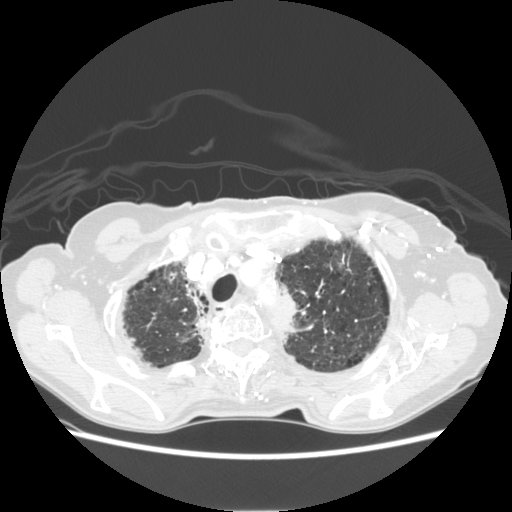
One axial slice (108 of 131, counting up from the lowest) of a chest CT acquired at 120 kVp with the STANDARD kernel; the image is 360 mm wide and the slice is 2.50 mm thick.
Pulmonary nodule outlined by all four readers, one of them on this slice; box left=338, top=261, right=343, bottom=271 (the one reader's outline on this slice); longest diameter on this slice 7.2 mm. The readers' ratings, as ranges where they differ, for the whole nodule: texture 5/5 (solid) from all four readers; margin from 3/5 to 5/5 (circumscribed) across the four readers; sphericity from 3/5 (ovoid) to 5/5 (round) across the four readers; calcification absent from all four readers; internal structure soft tissue from all four readers; subtlety rated between 3 and 5 out of 5 by the four readers; malignancy likelihood 2–5/5 (the readers disagree). Scale key (1–5): texture non-solid→solid, margin indistinct→circumscribed, sphericity linear→round, subtlety extremely subtle→obvious, malignancy likelihood highly unlikely→highly suspicious of cancer. Box edges are in pixels from the top-left corner of the image.